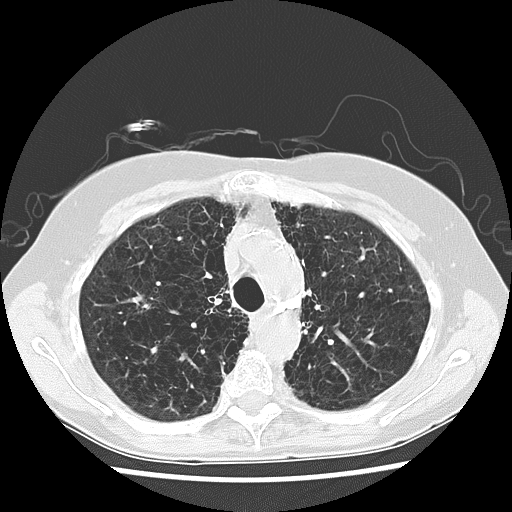
Slice 103/133 of a chest CT, counting up from the lowest; image width 320 mm, slice thickness 2.50 mm. Pulmonary nodule outlined by all four readers, one of them on this slice; box left=142, top=304, right=151, bottom=310 (the one reader's outline on this slice); longest diameter on this slice 5.8 mm. The readers' ratings, as ranges where they differ, for the whole nodule: texture 5/5 (solid), all four readers agreeing; margin from 1/5 (indistinct) to 4/5 across the four readers; sphericity from 2/5 to 3/5 (ovoid) across the four readers; calcification absent from all four readers; internal structure soft tissue from all four readers; subtlety rated between 3 and 5 out of 5 by the four readers; malignancy likelihood 3–5/5 (the readers disagree). Scale key (1–5): texture non-solid→solid, margin indistinct→circumscribed, sphericity linear→round, subtlety extremely subtle→obvious, malignancy likelihood highly unlikely→highly suspicious of cancer. Box edges are in pixels from the top-left corner of the image.
Acquired at 120 kVp and reconstructed with the LUNG kernel.